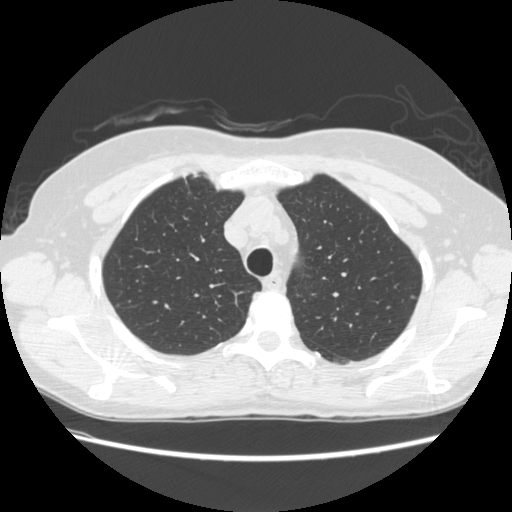
Axial slice 197 of 261 of a chest CT (slice 1 is the lowest), reconstructed with the STANDARD kernel at 120 kVp; 1.25 mm slice thickness and 349 mm image width.
Pulmonary nodule outlined by two of the four readers; box left=334, top=356, right=353, bottom=365 (the union of the readers' outlines on this slice); longest diameter on this slice 12.8 mm on average over the two outlines (11.8–13.8 mm). The readers' prevailing ratings and who disagreed, for the whole nodule: texture split among the readers: 1/5 (non-solid) (one), 2/5 (one); margin split among the readers: 1/5 (indistinct) (one), 2/5 (one); sphericity split among the readers: 3/5 (ovoid) (one), 5/5 (round) (one); calcification absent, both readers agreeing; internal structure soft tissue from both readers; subtlety split among the readers: 1/5 (one), 2/5 (one); malignancy likelihood split among the readers: 4/5 (one), 5/5 (one). Scale key (1–5): texture non-solid→solid, margin indistinct→circumscribed, sphericity linear→round, subtlety extremely subtle→obvious, malignancy likelihood highly unlikely→highly suspicious of cancer. Box edges are in pixels from the top-left corner of the image.